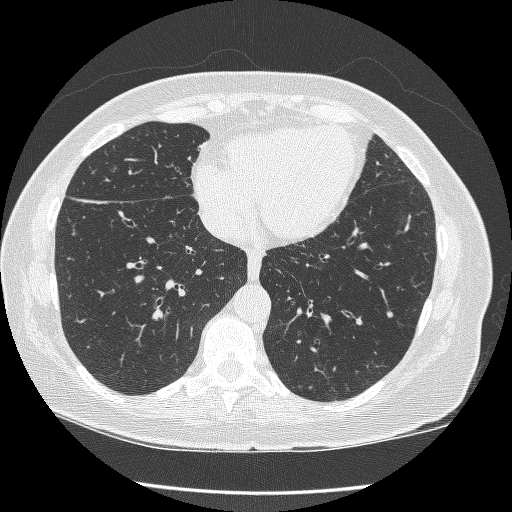
Slice 95/246 of a chest CT, counting up from the lowest; image width 316 mm, slice thickness 1.25 mm. Pulmonary nodule outlined by two of the four readers; box left=386, top=310, right=393, bottom=318 (the union of the readers' outlines on this slice); median longest diameter on this slice 5.5 mm (readers' outlines 5.3–5.7 mm). Ratings, median across the readers with their spread, for the whole nodule: texture 5/5 (solid), both readers agreeing; margin 5/5 (circumscribed) from both readers; sphericity 3/5 (ovoid), both readers agreeing; calcification absent, both readers agreeing; internal structure soft tissue from both readers; median subtlety 3.5/5 (readers ranged 3–4); median malignancy likelihood 2.5/5 (readers ranged 2–3). Scale key (1–5): texture non-solid→solid, margin indistinct→circumscribed, sphericity linear→round, subtlety extremely subtle→obvious, malignancy likelihood highly unlikely→highly suspicious of cancer. Box edges are in pixels from the top-left corner of the image.
Acquired at 120 kVp and reconstructed with the BONE kernel.